One axial slice (62 of 98, counting up from the lowest) of a chest CT acquired at 135 kVp with the FC01 kernel; the image is 326 mm wide and the slice is 3.00 mm thick.
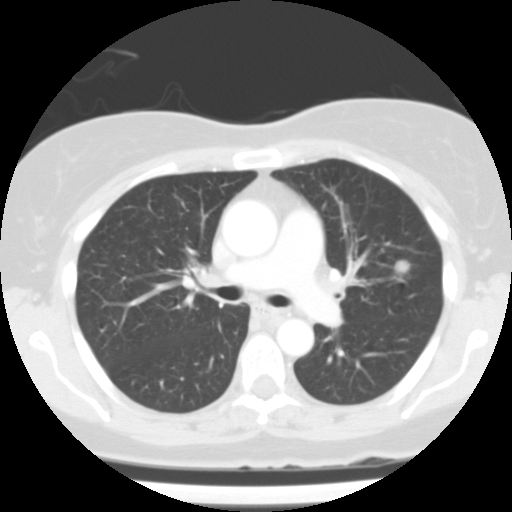
Pulmonary nodule, outlined by all four readers. Box on this slice left=394, top=259, right=410, bottom=275, the union of the readers' outlines on this slice; longest diameter on this slice 10.1 mm on average over the four outlines (9.2–10.8 mm). Ratings, by the readers' most common answer with dissent counted, for the whole nodule: most readers (three of four) put texture at 5/5 (solid), others 4/5 (one); margin 4/5 by two of four readers; the rest gave 2/5 (one), 5/5 (circumscribed) (one); sphericity 5/5 (round) from all four readers; calcification absent from all four readers; internal structure soft tissue from all four readers; most readers (three of four) put subtlety at 5/5, others 4/5 (one); malignancy likelihood 3/5 by two of four readers; the rest gave 4/5 (one), 5/5 (one). Scale key (1–5): texture non-solid→solid, margin indistinct→circumscribed, sphericity linear→round, subtlety extremely subtle→obvious, malignancy likelihood highly unlikely→highly suspicious of cancer. Box edges are in pixels from the top-left corner of the image.